Chest CT, axial plane, 120 kVp, kernel LUNG. Slice 104/133 from the bottom of the scan; thickness 2.50 mm; image width 500 mm.
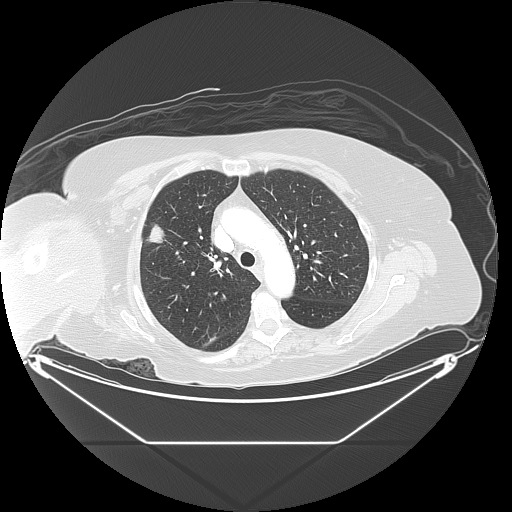
Pulmonary nodule outlined by all four readers; box left=145, top=223, right=165, bottom=244 (the union of the readers' outlines on this slice); median longest diameter on this slice 20.9 mm (readers' outlines 20.1–21.7 mm). Median ratings and the readers' spread, for the whole nodule: texture 5/5 (solid) at the median of four readers, spread 4/5 to 5/5 (solid); median margin 4.5/5 (readers ranged 4/5 to 5/5 (circumscribed)); median sphericity 3.5/5 (readers ranged 3/5 (ovoid) to 5/5 (round)); calcification absent from all four readers; internal structure soft tissue, all four readers agreeing; subtlety 5/5, all four readers agreeing; median malignancy likelihood 5/5 (readers ranged 4–5). Scale key (1–5): texture non-solid→solid, margin indistinct→circumscribed, sphericity linear→round, subtlety extremely subtle→obvious, malignancy likelihood highly unlikely→highly suspicious of cancer. Box edges are in pixels from the top-left corner of the image.